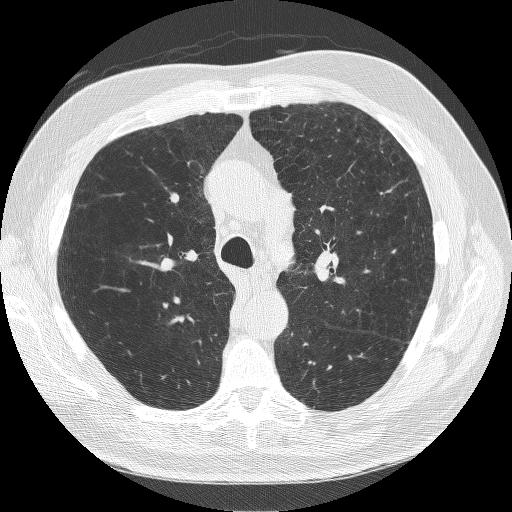
Axial chest CT slice 164 of 237 (counted from the lowest slice); 1.25 mm thick, image width 340 mm. This slice carries no reader outline of a nodule 3 mm or larger.
Scan settings: 120 kVp, BONE reconstruction kernel.